Axial chest CT slice 229 of 429 (counted from the lowest slice); tube voltage 120 kVp, convolution kernel STANDARD; slices 1.25 mm thick, image width 300 mm.
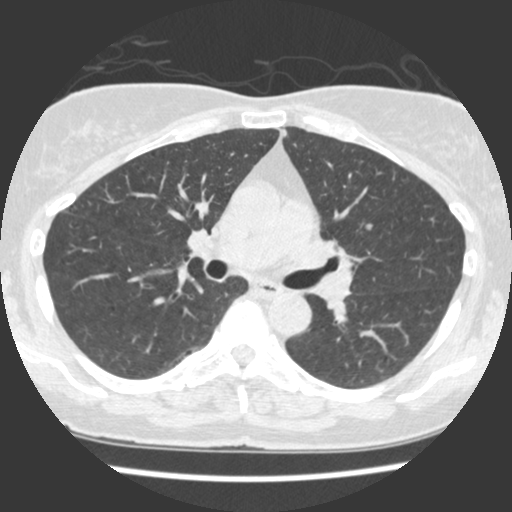
Two pulmonary nodules on this slice, listed from the image's left to its right. (1) Pulmonary nodule at left=283, top=129, right=286, bottom=137 (box = that reader's outline on this slice), outlined by one of the four readers; longest diameter on this slice 4.8 mm. Ratings by that reader, for the whole nodule: texture 5/5 (solid); margin 2/5; sphericity 2/5; calcification absent; internal structure soft tissue; subtlety 2/5; malignancy likelihood 1/5. (2) Pulmonary nodule outlined by all four readers; box left=365, top=223, right=373, bottom=231 (the union of the readers' outlines on this slice); median longest diameter on this slice 4.7 mm (readers' outlines 4.5–5.8 mm). Ratings, median across the readers with their spread, for the whole nodule: texture 5/5 (solid) from all four readers; margin 4/5 at the median of four readers, spread 3/5 to 5/5 (circumscribed); sphericity 4/5, all four readers agreeing; calcification absent, all four readers agreeing; internal structure soft tissue from all four readers; subtlety 3.5/5 at the median of four readers, spread 3–4; malignancy likelihood 2/5 at the median of four readers, spread 1–3. Scale key (1–5): texture non-solid→solid, margin indistinct→circumscribed, sphericity linear→round, subtlety extremely subtle→obvious, malignancy likelihood highly unlikely→highly suspicious of cancer. Box edges are in pixels from the top-left corner of the image.